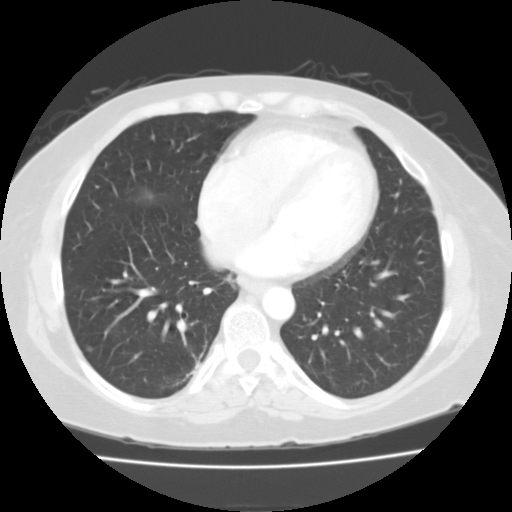
Chest CT, axial plane, 135 kVp, kernel FC01. Slice 44/109 from the bottom of the scan; thickness 3.00 mm; image width 344 mm.
Pulmonary nodule at left=87, top=346, right=92, bottom=352 (box = the one reader's outline on this slice), outlined by two of the four readers, one of them on this slice; longest diameter on this slice 4.8 mm. Ratings, by the readers' most common answer with dissent counted, for the whole nodule: texture 5/5 (solid) from both readers; margin 5/5 (circumscribed), both readers agreeing; sphericity 5/5 (round) from both readers; calcification absent from both readers; internal structure soft tissue from both readers; subtlety split among the readers: 2/5 (one), 4/5 (one); malignancy likelihood split among the readers: 1/5 (one), 3/5 (one). Scale key (1–5): texture non-solid→solid, margin indistinct→circumscribed, sphericity linear→round, subtlety extremely subtle→obvious, malignancy likelihood highly unlikely→highly suspicious of cancer. Box edges are in pixels from the top-left corner of the image.